One axial slice (46 of 118, counting up from the lowest) of a chest CT acquired at 135 kVp with the FC01 kernel; the image is 340 mm wide and the slice is 3.00 mm thick.
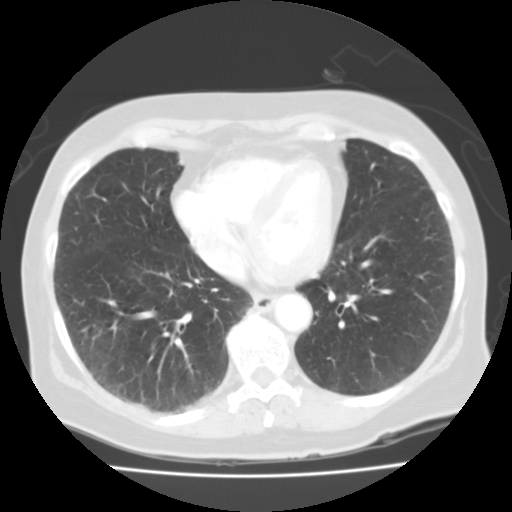
Pulmonary nodule outlined by all four readers, two of them on this slice; box left=77, top=323, right=104, bottom=346 (the union of the readers' outlines on this slice); the two outlines give a longest diameter on this slice between 13.1 and 20.9 mm. Ratings across the readers, for the whole nodule: texture from 1/5 (non-solid) to 3/5 (part-solid) across the four readers; margin from 1/5 (indistinct) to 3/5 across the four readers; sphericity from 4/5 to 5/5 (round) across the four readers; calcification absent, all four readers agreeing; internal structure soft tissue, all four readers agreeing; subtlety 5/5, all four readers agreeing; malignancy likelihood rated between 2 and 5 out of 5 by the four readers. Scale key (1–5): texture non-solid→solid, margin indistinct→circumscribed, sphericity linear→round, subtlety extremely subtle→obvious, malignancy likelihood highly unlikely→highly suspicious of cancer. Box edges are in pixels from the top-left corner of the image.